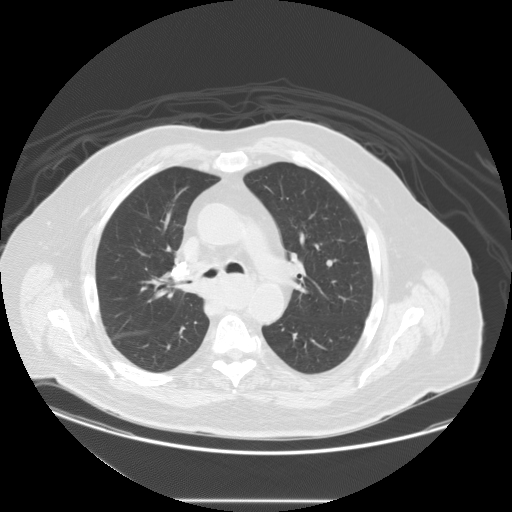
Axial chest CT slice 92 of 133 (counted from the lowest slice); 2.50 mm thick, image width 440 mm. Pulmonary nodule outlined by all four readers; box left=325, top=259, right=333, bottom=268 (the union of the readers' outlines on this slice); median longest diameter on this slice 6.6 mm (readers' outlines 6.1–8.5 mm). Ratings, median across the readers with their spread, for the whole nodule: texture 5/5 (solid), all four readers agreeing; margin 5/5 (circumscribed), all four readers agreeing; sphericity 5/5 (round) at the median of four readers, spread 4/5 to 5/5 (round); calcification absent from all four readers; internal structure soft tissue from all four readers; subtlety 3/5 at the median of four readers, spread 1–4; malignancy likelihood 2.5/5 at the median of four readers, spread 2–3. Scale key (1–5): texture non-solid→solid, margin indistinct→circumscribed, sphericity linear→round, subtlety extremely subtle→obvious, malignancy likelihood highly unlikely→highly suspicious of cancer. Box edges are in pixels from the top-left corner of the image.
Scan settings: 120 kVp, STANDARD reconstruction kernel.